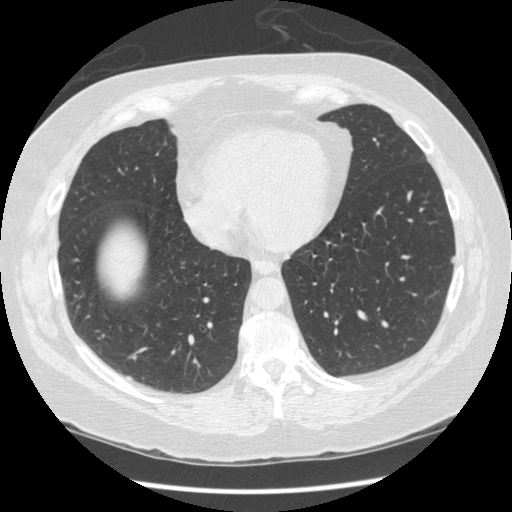
This is axial slice 135 of 436 (slice 1 is the lowest) of a chest CT; the image is 360 mm wide and the slice is 1.25 mm thick. Pulmonary nodule at left=450, top=255, right=455, bottom=264 (box = the union of the readers' outlines on this slice), outlined by three of the four readers; longest diameter on this slice 5.1–6.7 mm across the three outlines. Ratings across the readers, for the whole nodule: texture 5/5 (solid), all three readers agreeing; margin from 4/5 to 5/5 (circumscribed) across the three readers; sphericity from 2/5 to 4/5 across the three readers; calcification absent from all three readers; internal structure soft tissue, all three readers agreeing; subtlety 3–5/5 (the readers disagree); malignancy likelihood 2–3/5 (the readers disagree). Scale key (1–5): texture non-solid→solid, margin indistinct→circumscribed, sphericity linear→round, subtlety extremely subtle→obvious, malignancy likelihood highly unlikely→highly suspicious of cancer. Box edges are in pixels from the top-left corner of the image.
Acquired at 120 kVp and reconstructed with the STANDARD kernel.